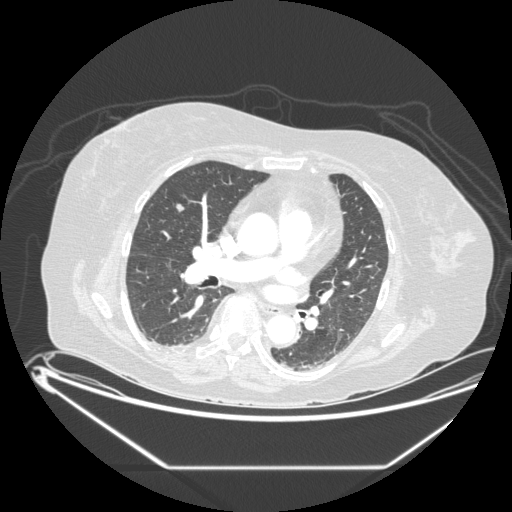
Axial chest CT slice 103 of 197 (counted from the lowest slice); tube voltage 120 kVp, convolution kernel STANDARD; slices 1.25 mm thick, image width 440 mm.
Pulmonary nodule at left=176, top=202, right=185, bottom=213 (box = the union of the readers' outlines on this slice), outlined by all four readers; longest diameter on this slice 8.1–10.3 mm across the four outlines. The readers' ratings, as ranges where they differ, for the whole nodule: texture 5/5 (solid), all four readers agreeing; margin from 3/5 to 5/5 (circumscribed) across the four readers; sphericity from 3/5 (ovoid) to 5/5 (round) across the four readers; calcification absent from all four readers; internal structure soft tissue from all four readers; subtlety rated between 3 and 5 out of 5 by the four readers; malignancy likelihood rated between 2 and 4 out of 5 by the four readers. Scale key (1–5): texture non-solid→solid, margin indistinct→circumscribed, sphericity linear→round, subtlety extremely subtle→obvious, malignancy likelihood highly unlikely→highly suspicious of cancer. Box edges are in pixels from the top-left corner of the image.